Axial chest CT slice 242 of 487 (counted from the lowest slice); tube voltage 120 kVp, convolution kernel STANDARD; slices 1.25 mm thick, image width 360 mm.
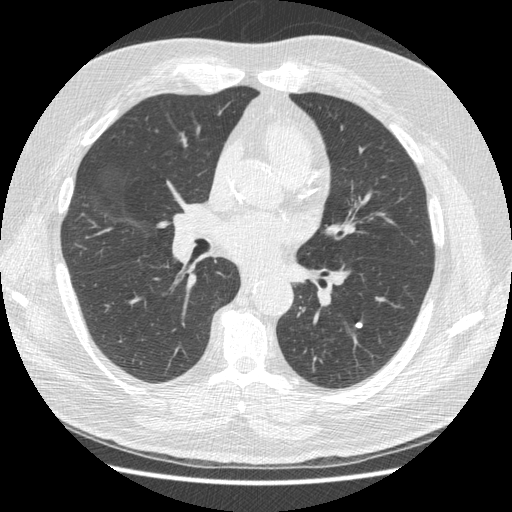
Pulmonary nodule outlined by all four readers; box left=355, top=322, right=363, bottom=329 (the union of the readers' outlines on this slice); longest diameter on this slice 5.6 mm on average over the four outlines (4.7–6.0 mm). Ratings, by the readers' most common answer with dissent counted, for the whole nodule: texture 5/5 (solid), all four readers agreeing; margin 5/5 (circumscribed) from all four readers; sphericity 5/5 (round) by two of four readers; the rest gave 3/5 (ovoid) (one), 4/5 (one); calcification solid calcification from all four readers; internal structure soft tissue from all four readers; subtlety 5/5 by three of four readers; the rest gave 4/5 (one); malignancy likelihood 1/5, all four readers agreeing. Scale key (1–5): texture non-solid→solid, margin indistinct→circumscribed, sphericity linear→round, subtlety extremely subtle→obvious, malignancy likelihood highly unlikely→highly suspicious of cancer. Box edges are in pixels from the top-left corner of the image.